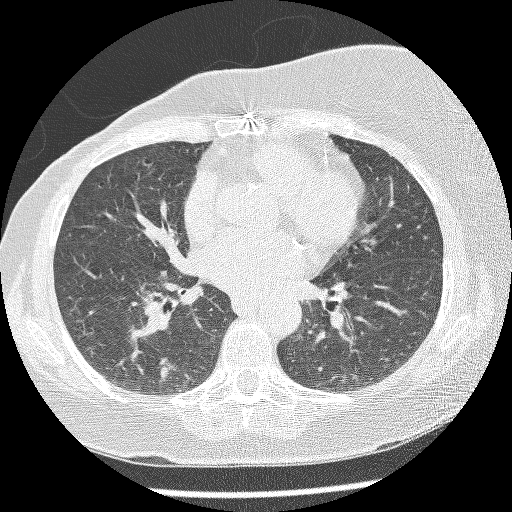
Axial slice 120 of 220 of a chest CT (slice 1 is the lowest), reconstructed with the BONE kernel at 120 kVp; 1.25 mm slice thickness and 306 mm image width.
Pulmonary nodule at left=159, top=366, right=168, bottom=379 (box = the union of the readers' outlines on this slice), outlined by three of the four readers; median longest diameter on this slice 6.1 mm (readers' outlines 5.9–8.0 mm). Median ratings and the readers' spread, for the whole nodule: median texture 5/5 (solid) (readers ranged 3/5 (part-solid) to 5/5 (solid)); median margin 4/5 (readers ranged 2/5 to 4/5); median sphericity 3/5 (ovoid) (readers ranged 3/5 (ovoid) to 4/5); calcification absent, all three readers agreeing; internal structure soft tissue, all three readers agreeing; subtlety 3/5 at the median of three readers, spread 1–4; median malignancy likelihood 3/5 (readers ranged 3–4). Scale key (1–5): texture non-solid→solid, margin indistinct→circumscribed, sphericity linear→round, subtlety extremely subtle→obvious, malignancy likelihood highly unlikely→highly suspicious of cancer. Box edges are in pixels from the top-left corner of the image.